Axial chest CT slice 169 of 300 (counted from the lowest slice); tube voltage 120 kVp, convolution kernel D; slices 1.00 mm thick, image width 335 mm.
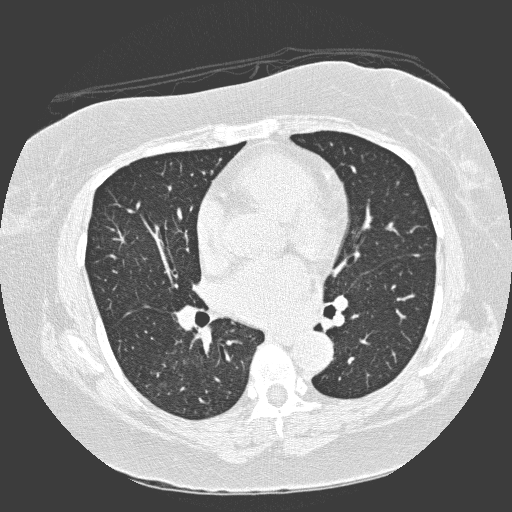
Pulmonary nodule outlined by all four readers; box left=414, top=254, right=419, bottom=257 (the union of the readers' outlines on this slice); median longest diameter on this slice 3.2 mm (readers' outlines 2.1–3.8 mm). Median ratings and the readers' spread, for the whole nodule: texture 5/5 (solid), all four readers agreeing; margin 5/5 (circumscribed) at the median of four readers, spread 4/5 to 5/5 (circumscribed); sphericity 4/5 at the median of four readers, spread 3/5 (ovoid) to 5/5 (round); calcification: absent (three), solid calcification (one); internal structure soft tissue from all four readers; median subtlety 4.5/5 (readers ranged 3–5); malignancy likelihood 1.5/5 at the median of four readers, spread 1–3. Scale key (1–5): texture non-solid→solid, margin indistinct→circumscribed, sphericity linear→round, subtlety extremely subtle→obvious, malignancy likelihood highly unlikely→highly suspicious of cancer. Box edges are in pixels from the top-left corner of the image.